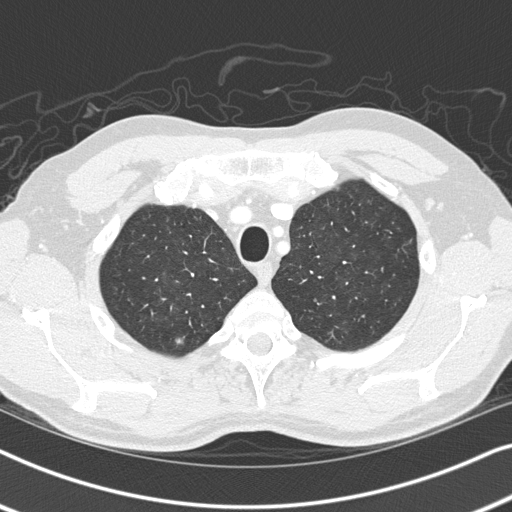
Chest CT, axial plane, 120 kVp, kernel B45f. Slice 276/326 from the bottom of the scan; thickness 1.00 mm; image width 330 mm.
Pulmonary nodule at left=174, top=337, right=184, bottom=345 (box = the union of the readers' outlines on this slice), outlined by all four readers; longest diameter on this slice 6.3 mm on average over the four outlines (5.5–7.3 mm). The readers' prevailing ratings and who disagreed, for the whole nodule: texture 3/5 (part-solid) by three of four readers; the rest gave 1/5 (non-solid) (one); most readers (three of four) put margin at 2/5, others 5/5 (circumscribed) (one); sphericity 4/5 by three of four readers; the rest gave 5/5 (round) (one); calcification absent from all four readers; internal structure soft tissue from all four readers; subtlety 3/5 by two of four readers; the rest gave 1/5 (one), 2/5 (one); malignancy likelihood 3/5 by three of four readers; the rest gave 2/5 (one). Scale key (1–5): texture non-solid→solid, margin indistinct→circumscribed, sphericity linear→round, subtlety extremely subtle→obvious, malignancy likelihood highly unlikely→highly suspicious of cancer. Box edges are in pixels from the top-left corner of the image.